Axial slice 56 of 300 of a chest CT (slice 1 is the lowest), reconstructed with the D kernel at 120 kVp; 1.00 mm slice thickness and 311 mm image width.
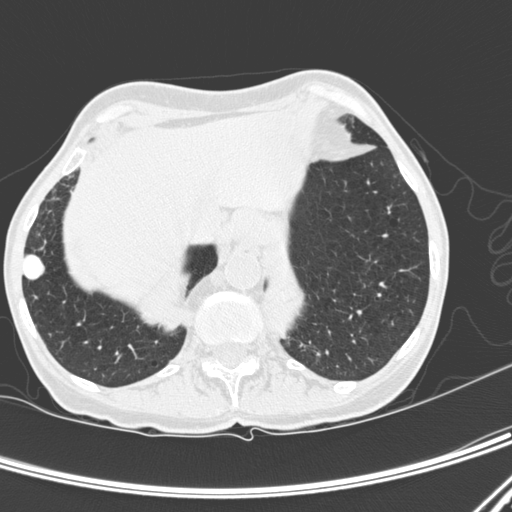
Pulmonary nodule at left=22, top=253, right=45, bottom=282 (box = the union of the readers' outlines on this slice), outlined by all four readers; longest diameter on this slice 16.8 mm on average over the four outlines (15.0–18.1 mm). Ratings, by the readers' most common answer with dissent counted, for the whole nodule: texture 5/5 (solid) from all four readers; margin 5/5 (circumscribed), all four readers agreeing; sphericity 4/5 by three of four readers; the rest gave 5/5 (round) (one); calcification solid calcification by three of four readers, absent (one); internal structure soft tissue, all four readers agreeing; subtlety 5/5, all four readers agreeing; most readers (three of four) put malignancy likelihood at 1/5, others 4/5 (one). Scale key (1–5): texture non-solid→solid, margin indistinct→circumscribed, sphericity linear→round, subtlety extremely subtle→obvious, malignancy likelihood highly unlikely→highly suspicious of cancer. Box edges are in pixels from the top-left corner of the image.